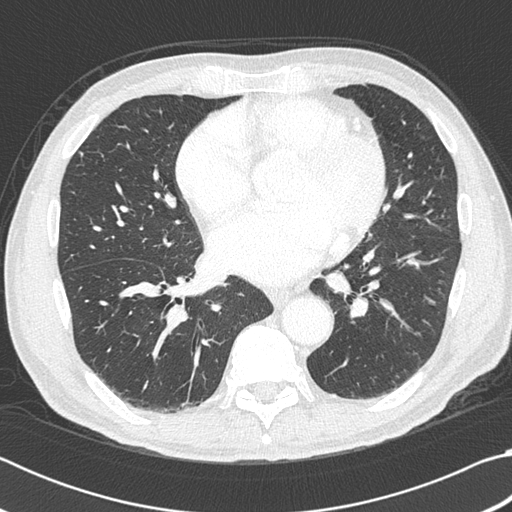
Slice 184/383 of a chest CT, counting up from the lowest; image width 340 mm, slice thickness 1.00 mm. Pulmonary nodule at left=79, top=151, right=83, bottom=157 (box = the union of the readers' outlines on this slice), outlined by three of the four readers; median longest diameter on this slice 3.6 mm (readers' outlines 3.3–3.9 mm). Median ratings and the readers' spread, for the whole nodule: texture 5/5 (solid), all three readers agreeing; margin 5/5 (circumscribed) at the median of three readers, spread 4/5 to 5/5 (circumscribed); sphericity 4/5 at the median of three readers, spread 3/5 (ovoid) to 4/5; calcification absent from all three readers; internal structure soft tissue, all three readers agreeing; median subtlety 4/5 (readers ranged 2–4); median malignancy likelihood 2/5 (readers ranged 1–3). Scale key (1–5): texture non-solid→solid, margin indistinct→circumscribed, sphericity linear→round, subtlety extremely subtle→obvious, malignancy likelihood highly unlikely→highly suspicious of cancer. Box edges are in pixels from the top-left corner of the image.
Tube voltage 120 kVp; convolution kernel B45f.